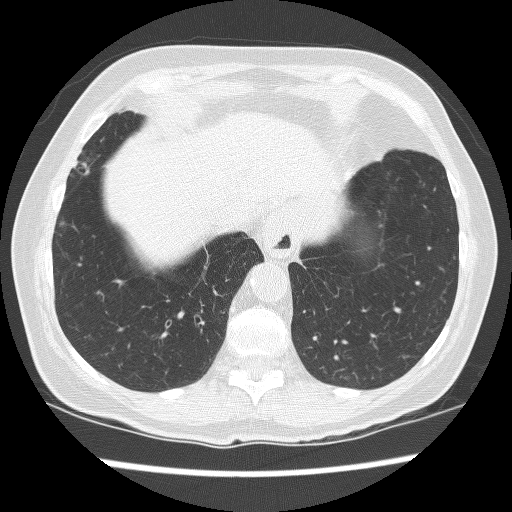
Slice 65/241 of a chest CT, counting up from the lowest; image width 312 mm, slice thickness 1.25 mm. Pulmonary nodule at left=59, top=221, right=65, bottom=227 (box = that reader's outline on this slice), outlined by one of the four readers; longest diameter on this slice 4.8 mm. That reader's ratings, for the whole nodule: texture 1/5 (non-solid); margin 1/5 (indistinct); sphericity 4/5; calcification absent; internal structure soft tissue; subtlety 2/5; malignancy likelihood 3/5. Scale key (1–5): texture non-solid→solid, margin indistinct→circumscribed, sphericity linear→round, subtlety extremely subtle→obvious, malignancy likelihood highly unlikely→highly suspicious of cancer. Box edges are in pixels from the top-left corner of the image.
Tube voltage 120 kVp; convolution kernel BONE.